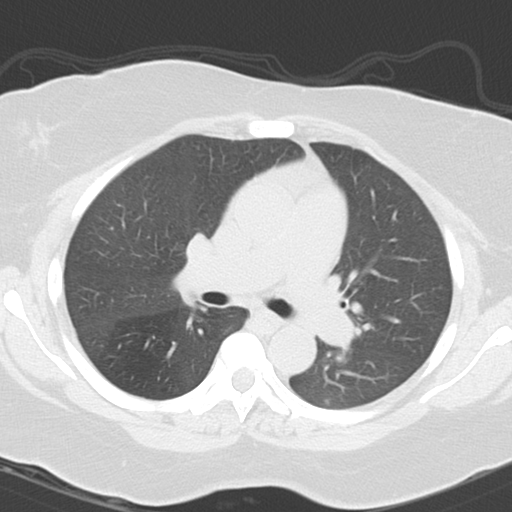
Chest CT, axial plane, 120 kVp, kernel B45f. Slice 68/101 from the bottom of the scan; thickness 3.00 mm; image width 300 mm.
The readers outlined no nodule of 3 mm or more on this slice.